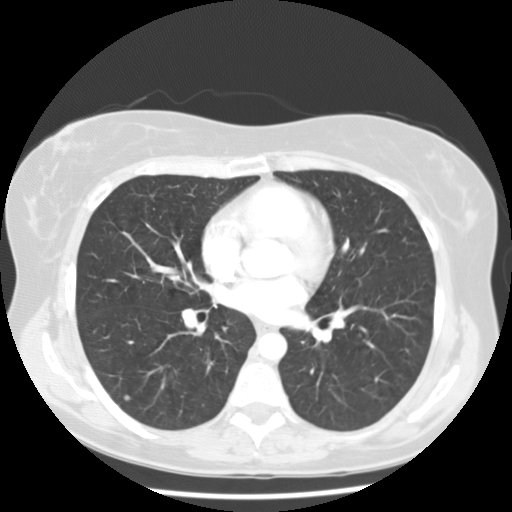
Chest CT, axial plane, 120 kVp, kernel STANDARD. Slice 78/133 from the bottom of the scan; thickness 2.50 mm; image width 340 mm.
Pulmonary nodule outlined by all four readers; box left=123, top=394, right=131, bottom=402 (the union of the readers' outlines on this slice); the four outlines give a longest diameter on this slice between 4.5 and 5.7 mm. Ratings across the readers, for the whole nodule: texture from 4/5 to 5/5 (solid) across the four readers; margin from 2/5 to 5/5 (circumscribed) across the four readers; sphericity from 4/5 to 5/5 (round) across the four readers; calcification absent from all four readers; internal structure soft tissue, all four readers agreeing; subtlety 1–3/5 (the readers disagree); malignancy likelihood 2–3/5 (the readers disagree). Scale key (1–5): texture non-solid→solid, margin indistinct→circumscribed, sphericity linear→round, subtlety extremely subtle→obvious, malignancy likelihood highly unlikely→highly suspicious of cancer. Box edges are in pixels from the top-left corner of the image.